One axial slice (140 of 235, counting up from the lowest) of a chest CT acquired at 120 kVp with the BONE kernel; the image is 320 mm wide and the slice is 1.25 mm thick.
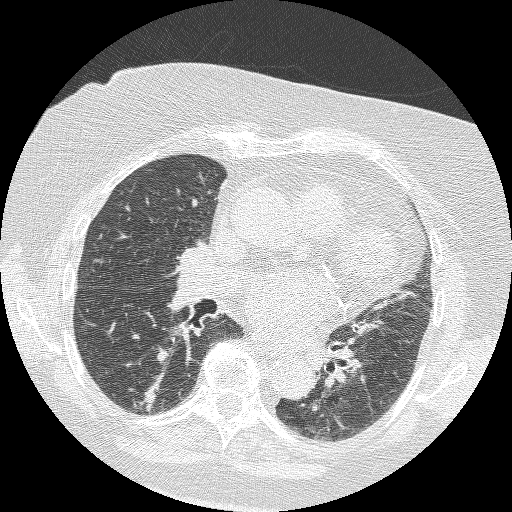
Pulmonary nodule, outlined by two of the four readers. Box on this slice left=135, top=383, right=160, bottom=411, the union of the readers' outlines on this slice; longest diameter on this slice 15.0–21.0 mm across the two outlines. The readers' ratings, as ranges where they differ, for the whole nodule: texture 5/5 (solid), both readers agreeing; margin from 2/5 to 5/5 (circumscribed) across the two readers; sphericity from 1/5 (linear) to 2/5 across the two readers; calcification absent from both readers; internal structure soft tissue, both readers agreeing; subtlety 5/5, both readers agreeing; malignancy likelihood 3/5, both readers agreeing. Scale key (1–5): texture non-solid→solid, margin indistinct→circumscribed, sphericity linear→round, subtlety extremely subtle→obvious, malignancy likelihood highly unlikely→highly suspicious of cancer. Box edges are in pixels from the top-left corner of the image.